One axial slice (333 of 481, counting up from the lowest) of a chest CT acquired at 120 kVp with the STANDARD kernel; the image is 360 mm wide and the slice is 1.25 mm thick.
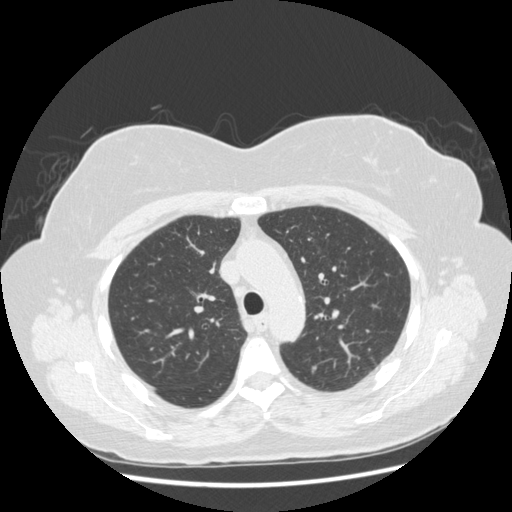
Pulmonary nodule, outlined by one of the four readers. Box on this slice left=312, top=366, right=317, bottom=370, that reader's outline on this slice; longest diameter on this slice 4.1 mm. That reader's ratings, for the whole nodule: texture 4/5; margin 4/5; sphericity 4/5; calcification absent; internal structure soft tissue; subtlety 5/5; malignancy likelihood 3/5. Scale key (1–5): texture non-solid→solid, margin indistinct→circumscribed, sphericity linear→round, subtlety extremely subtle→obvious, malignancy likelihood highly unlikely→highly suspicious of cancer. Box edges are in pixels from the top-left corner of the image.